Axial slice 154 of 241 of a chest CT (slice 1 is the lowest), reconstructed with the STANDARD kernel at 120 kVp; 1.25 mm slice thickness and 312 mm image width.
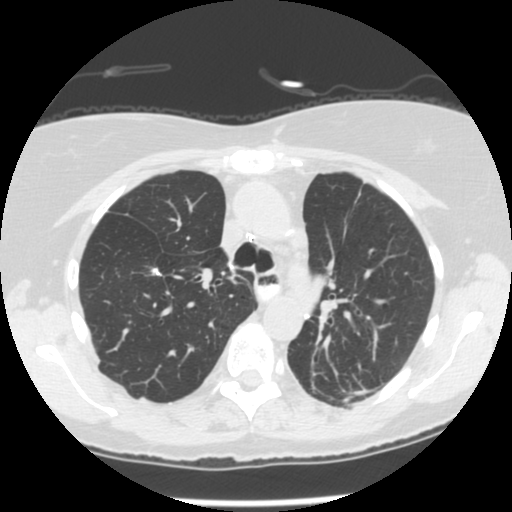
Pulmonary nodule at left=151, top=267, right=162, bottom=277 (box = the union of the readers' outlines on this slice), outlined by three of the four readers; longest diameter on this slice 7.6 mm on average over the three outlines (7.4–7.6 mm). Ratings, by the readers' most common answer with dissent counted, for the whole nodule: texture 5/5 (solid), all three readers agreeing; margin 4/5 by two of three readers; the rest gave 5/5 (circumscribed) (one); sphericity 4/5 by two of three readers; the rest gave 3/5 (ovoid) (one); calcification solid calcification by two of three readers, absent (one); internal structure soft tissue, all three readers agreeing; subtlety split among the readers: 3/5 (one), 4/5 (one), 5/5 (one); malignancy likelihood 1/5 by two of three readers; the rest gave 2/5 (one). Scale key (1–5): texture non-solid→solid, margin indistinct→circumscribed, sphericity linear→round, subtlety extremely subtle→obvious, malignancy likelihood highly unlikely→highly suspicious of cancer. Box edges are in pixels from the top-left corner of the image.